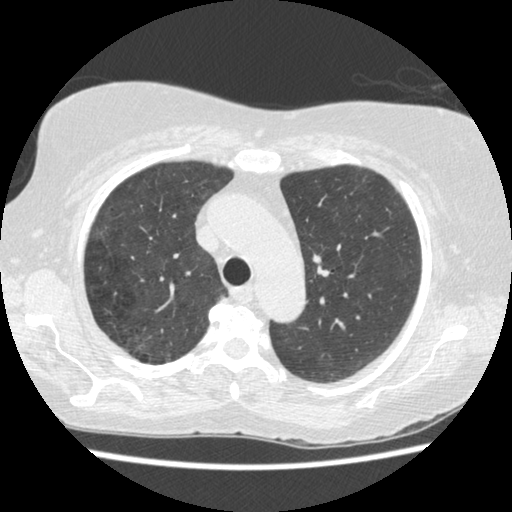
One axial slice (303 of 413, counting up from the lowest) of a chest CT acquired at 120 kVp with the STANDARD kernel; the image is 320 mm wide and the slice is 1.25 mm thick.
Pulmonary nodule outlined by two of the four readers; box left=313, top=255, right=321, bottom=263 (the union of the readers' outlines on this slice); longest diameter on this slice 6.4 mm on average over the two outlines (6.2–6.6 mm). The readers' prevailing ratings and who disagreed, for the whole nodule: texture 5/5 (solid), both readers agreeing; margin split among the readers: 3/5 (one), 5/5 (circumscribed) (one); sphericity split among the readers: 4/5 (one), 5/5 (round) (one); calcification absent, both readers agreeing; internal structure soft tissue from both readers; subtlety split among the readers: 2/5 (one), 3/5 (one); malignancy likelihood split among the readers: 3/5 (one), 4/5 (one). Scale key (1–5): texture non-solid→solid, margin indistinct→circumscribed, sphericity linear→round, subtlety extremely subtle→obvious, malignancy likelihood highly unlikely→highly suspicious of cancer. Box edges are in pixels from the top-left corner of the image.